One axial slice (60 of 138, counting up from the lowest) of a chest CT acquired at 120 kVp with the LUNG kernel; the image is 370 mm wide and the slice is 2.50 mm thick.
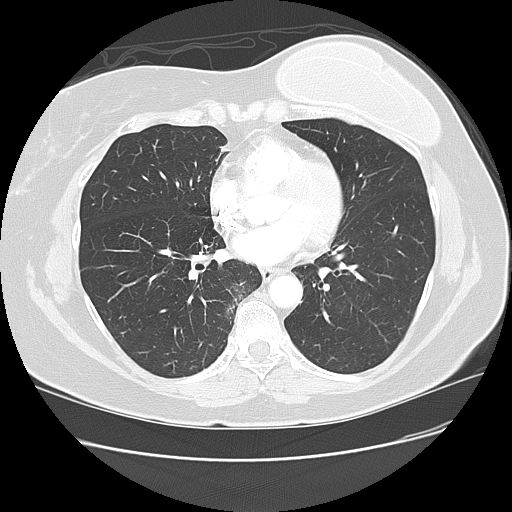
This slice carries no reader outline of a nodule 3 mm or larger.